Chest CT, axial plane, 120 kVp, kernel B31f. Slice 84/131 from the bottom of the scan; thickness 3.00 mm; image width 369 mm.
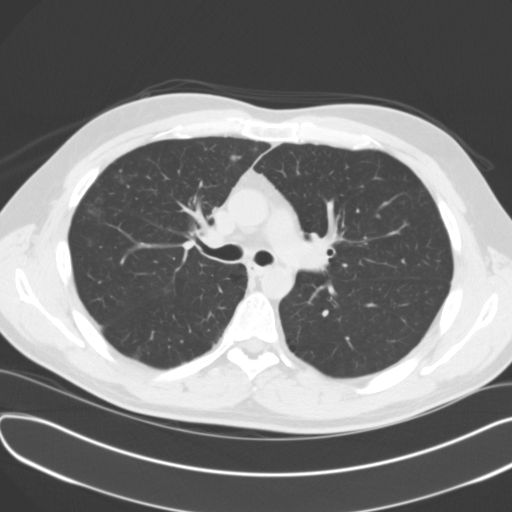
Pulmonary nodule, outlined by all four readers. Box on this slice left=231, top=155, right=236, bottom=161, the union of the readers' outlines on this slice; longest diameter on this slice 3.9 mm on average over the four outlines (3.2–4.2 mm). The readers' prevailing ratings and who disagreed, for the whole nodule: texture 5/5 (solid) from all four readers; margin 5/5 (circumscribed) by three of four readers; the rest gave 3/5 (one); most readers (three of four) put sphericity at 5/5 (round), others 3/5 (ovoid) (one); calcification absent, all four readers agreeing; internal structure soft tissue, all four readers agreeing; subtlety split among the readers: 2/5 (one), 3/5 (one), 4/5 (one), 5/5 (one); malignancy likelihood 3/5 by two of four readers; the rest gave 1/5 (one), 2/5 (one). Scale key (1–5): texture non-solid→solid, margin indistinct→circumscribed, sphericity linear→round, subtlety extremely subtle→obvious, malignancy likelihood highly unlikely→highly suspicious of cancer. Box edges are in pixels from the top-left corner of the image.